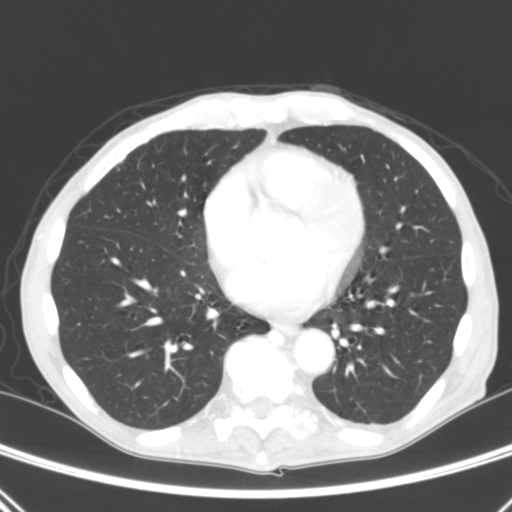
Chest CT, axial plane, 120 kVp, kernel B. Slice 113/290 from the bottom of the scan; thickness 2.00 mm; image width 327 mm.
Pulmonary nodule, outlined by one of the four readers. Box on this slice left=410, top=293, right=415, bottom=296, that reader's outline on this slice; longest diameter on this slice 3.7 mm. That reader's ratings, for the whole nodule: texture 5/5 (solid); margin 5/5 (circumscribed); sphericity 5/5 (round); calcification absent; internal structure soft tissue; subtlety 5/5; malignancy likelihood 3/5. Scale key (1–5): texture non-solid→solid, margin indistinct→circumscribed, sphericity linear→round, subtlety extremely subtle→obvious, malignancy likelihood highly unlikely→highly suspicious of cancer. Box edges are in pixels from the top-left corner of the image.